Axial slice 104 of 190 of a chest CT (slice 1 is the lowest), reconstructed with the B30f kernel at 120 kVp; 2.00 mm slice thickness and 380 mm image width.
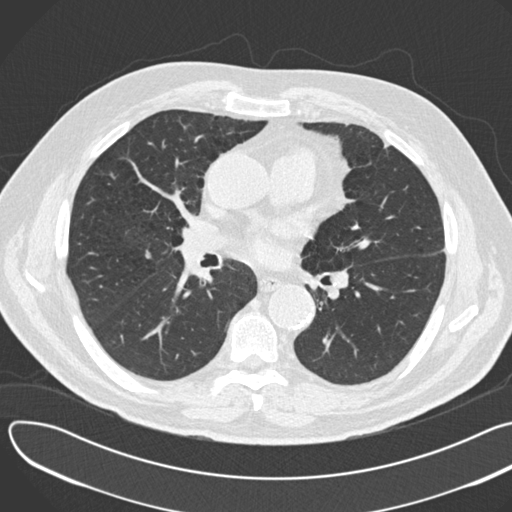
Pulmonary nodule at left=145, top=250, right=152, bottom=259 (box = that reader's outline on this slice), outlined by one of the four readers; longest diameter on this slice 8.0 mm. That reader's ratings, for the whole nodule: texture 5/5 (solid); margin 5/5 (circumscribed); sphericity 3/5 (ovoid); calcification absent; internal structure soft tissue; subtlety 3/5; malignancy likelihood 3/5. Scale key (1–5): texture non-solid→solid, margin indistinct→circumscribed, sphericity linear→round, subtlety extremely subtle→obvious, malignancy likelihood highly unlikely→highly suspicious of cancer. Box edges are in pixels from the top-left corner of the image.